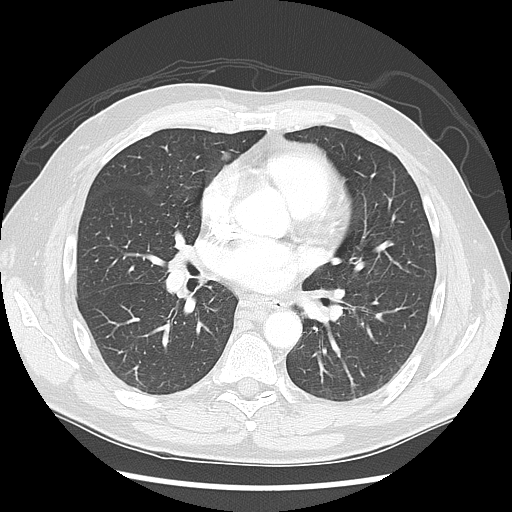
Slice 78/139 of a chest CT, counting up from the lowest; image width 360 mm, slice thickness 2.50 mm. Pulmonary nodule outlined by all four readers, three of them on this slice; box left=220, top=151, right=232, bottom=162 (the union of the readers' outlines on this slice); median longest diameter on this slice 8.6 mm (readers' outlines 7.6–9.8 mm). Ratings, median across the readers with their spread, for the whole nodule: texture 5/5 (solid) from all four readers; margin 4.5/5 at the median of four readers, spread 4/5 to 5/5 (circumscribed); sphericity 4.5/5 at the median of four readers, spread 4/5 to 5/5 (round); calcification: absent (three), solid calcification (one); internal structure soft tissue, all four readers agreeing; subtlety 4.5/5 at the median of four readers, spread 3–5; median malignancy likelihood 2.5/5 (readers ranged 1–3). Scale key (1–5): texture non-solid→solid, margin indistinct→circumscribed, sphericity linear→round, subtlety extremely subtle→obvious, malignancy likelihood highly unlikely→highly suspicious of cancer. Box edges are in pixels from the top-left corner of the image.
Scan settings: 120 kVp, LUNG reconstruction kernel.